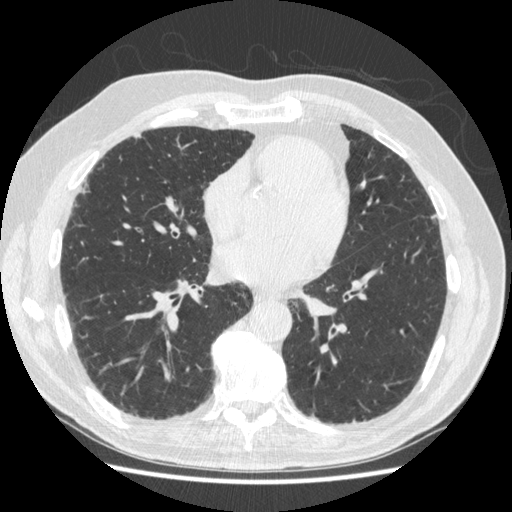
Slice 224/497 of a chest CT, counting up from the lowest; image width 360 mm, slice thickness 1.25 mm. Pulmonary nodule, outlined by all four readers, one of them on this slice. Box on this slice left=132, top=133, right=142, bottom=141, the one reader's outline on this slice; longest diameter on this slice 7.6 mm. Ratings, median across the readers with their spread, for the whole nodule: texture 5/5 (solid) at the median of four readers, spread 1/5 (non-solid) to 5/5 (solid); margin 3/5 at the median of four readers, spread 2/5 to 4/5; sphericity 3.5/5 at the median of four readers, spread 3/5 (ovoid) to 5/5 (round); calcification absent from all four readers; internal structure soft tissue from all four readers; subtlety 4/5 at the median of four readers, spread 1–5; median malignancy likelihood 3/5 (readers ranged 2–4). Scale key (1–5): texture non-solid→solid, margin indistinct→circumscribed, sphericity linear→round, subtlety extremely subtle→obvious, malignancy likelihood highly unlikely→highly suspicious of cancer. Box edges are in pixels from the top-left corner of the image.
Tube voltage 120 kVp; convolution kernel STANDARD.